One axial slice (134 of 281, counting up from the lowest) of a chest CT acquired at 120 kVp with the STANDARD kernel; the image is 418 mm wide and the slice is 1.25 mm thick.
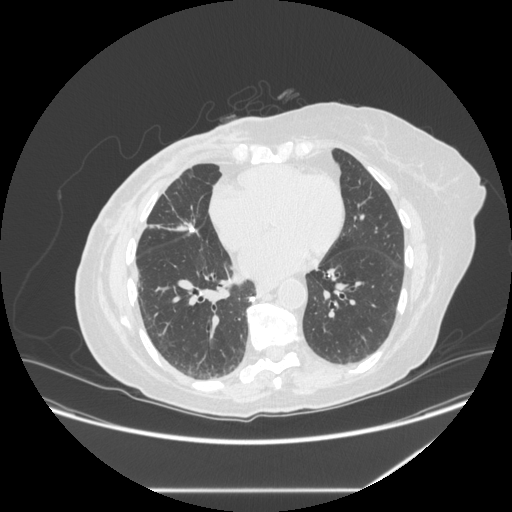
Pulmonary nodule at left=248, top=296, right=255, bottom=302 (box = the union of the readers' outlines on this slice), outlined by all four readers; median longest diameter on this slice 5.7 mm (readers' outlines 4.8–5.9 mm). Ratings, median across the readers with their spread, for the whole nodule: texture 5/5 (solid) from all four readers; margin 5/5 (circumscribed), all four readers agreeing; sphericity 4.5/5 at the median of four readers, spread 3/5 (ovoid) to 5/5 (round); calcification: solid calcification (two), absent (one), central calcification (one); internal structure soft tissue from all four readers; median subtlety 3.5/5 (readers ranged 2–5); median malignancy likelihood 1/5 (readers ranged 1–2). Scale key (1–5): texture non-solid→solid, margin indistinct→circumscribed, sphericity linear→round, subtlety extremely subtle→obvious, malignancy likelihood highly unlikely→highly suspicious of cancer. Box edges are in pixels from the top-left corner of the image.